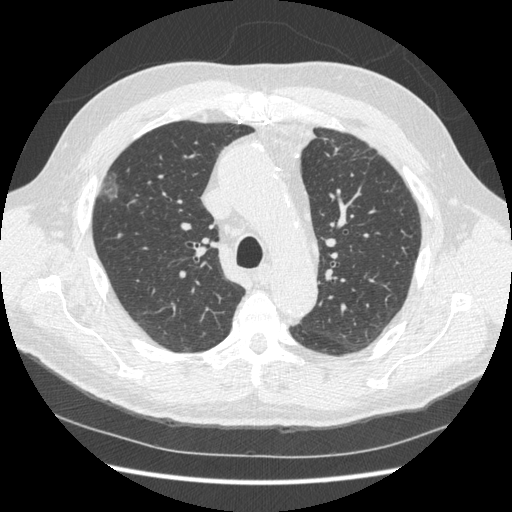
Axial chest CT slice 243 of 369 (counted from the lowest slice); 1.25 mm thick, image width 360 mm. Pulmonary nodule outlined by one of the four readers; box left=99, top=172, right=120, bottom=202 (that reader's outline on this slice); longest diameter on this slice 22.2 mm. Ratings by that reader, for the whole nodule: texture 1/5 (non-solid); margin 1/5 (indistinct); sphericity 3/5 (ovoid); calcification absent; internal structure soft tissue; subtlety 3/5; malignancy likelihood 3/5. Scale key (1–5): texture non-solid→solid, margin indistinct→circumscribed, sphericity linear→round, subtlety extremely subtle→obvious, malignancy likelihood highly unlikely→highly suspicious of cancer. Box edges are in pixels from the top-left corner of the image.
Scan settings: 120 kVp, STANDARD reconstruction kernel.